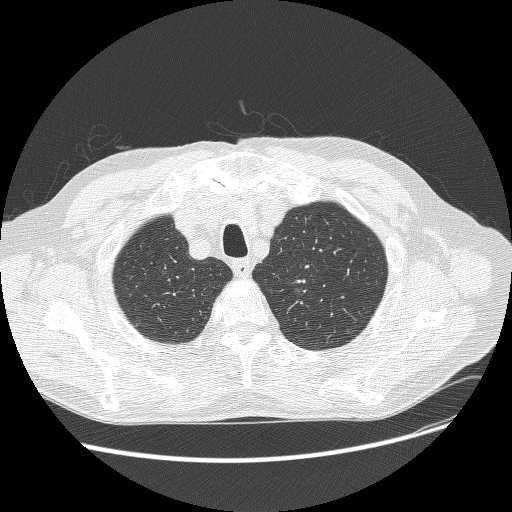
Axial slice 231 of 268 of a chest CT (slice 1 is the lowest), reconstructed with the BONE kernel at 120 kVp; 1.25 mm slice thickness and 380 mm image width.
Pulmonary nodule at left=291, top=285, right=302, bottom=298 (box = the one reader's outline on this slice), outlined by three of the four readers, one of them on this slice; longest diameter on this slice 11.3 mm. The readers' ratings, as ranges where they differ, for the whole nodule: texture 3/5 (part-solid) from all three readers; margin 1/5 (indistinct) from all three readers; sphericity from 3/5 (ovoid) to 4/5 across the three readers; calcification absent, all three readers agreeing; internal structure soft tissue from all three readers; subtlety from 4/5 to 5/5 across the three readers; malignancy likelihood rated between 4 and 5 out of 5 by the three readers. Scale key (1–5): texture non-solid→solid, margin indistinct→circumscribed, sphericity linear→round, subtlety extremely subtle→obvious, malignancy likelihood highly unlikely→highly suspicious of cancer. Box edges are in pixels from the top-left corner of the image.